Chest CT, axial plane, 120 kVp, kernel STANDARD. Slice 55/139 from the bottom of the scan; thickness 2.50 mm; image width 460 mm.
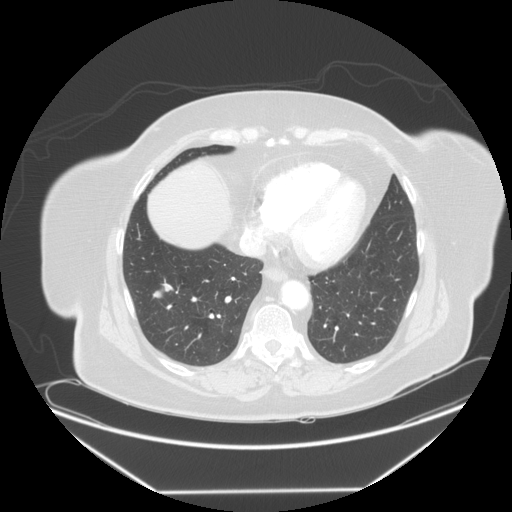
Pulmonary nodule, outlined by three of the four readers. Box on this slice left=152, top=285, right=172, bottom=298, the union of the readers' outlines on this slice; median longest diameter on this slice 17.7 mm (readers' outlines 16.2–19.0 mm). Ratings, median across the readers with their spread, for the whole nodule: texture 5/5 (solid), all three readers agreeing; margin 4/5 at the median of three readers, spread 4/5 to 5/5 (circumscribed); median sphericity 3/5 (ovoid) (readers ranged 2/5 to 3/5 (ovoid)); calcification absent from all three readers; internal structure soft tissue, all three readers agreeing; subtlety 5/5, all three readers agreeing; median malignancy likelihood 4/5 (readers ranged 3–4). Scale key (1–5): texture non-solid→solid, margin indistinct→circumscribed, sphericity linear→round, subtlety extremely subtle→obvious, malignancy likelihood highly unlikely→highly suspicious of cancer. Box edges are in pixels from the top-left corner of the image.